Chest CT, axial plane, 120 kVp, kernel STANDARD. Slice 378/445 from the bottom of the scan; thickness 1.25 mm; image width 330 mm.
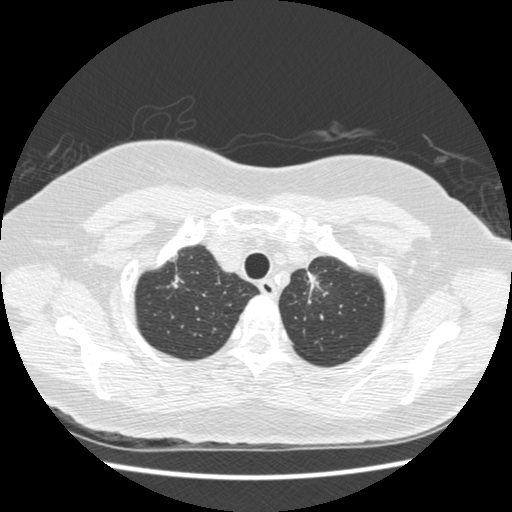
Pulmonary nodule, outlined by one of the four readers. Box on this slice left=310, top=277, right=318, bottom=287, that reader's outline on this slice; longest diameter on this slice 6.7 mm. That reader's ratings, for the whole nodule: texture 5/5 (solid); margin 2/5; sphericity 2/5; calcification absent; internal structure soft tissue; subtlety 5/5; malignancy likelihood 4/5. Scale key (1–5): texture non-solid→solid, margin indistinct→circumscribed, sphericity linear→round, subtlety extremely subtle→obvious, malignancy likelihood highly unlikely→highly suspicious of cancer. Box edges are in pixels from the top-left corner of the image.